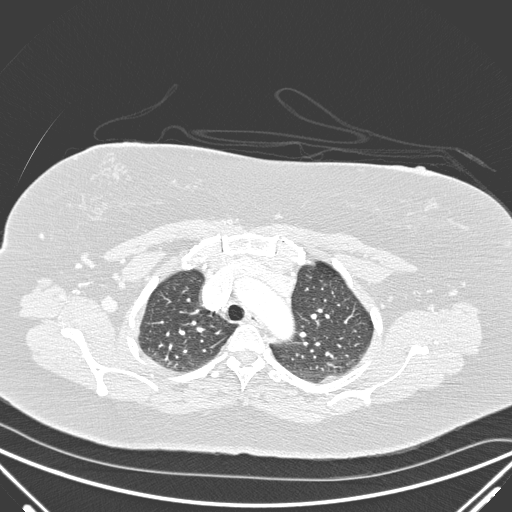
This is axial slice 162 of 220 (slice 1 is the lowest) of a chest CT; the image is 394 mm wide and the slice is 1.00 mm thick. Pulmonary nodule at left=323, top=283, right=327, bottom=287 (box = the union of the readers' outlines on this slice), outlined by all four readers, two of them on this slice; longest diameter on this slice 2.5 mm on average over the two outlines (1.1–3.8 mm). Ratings, by the readers' most common answer with dissent counted, for the whole nodule: most readers (three of four) put texture at 5/5 (solid), others 4/5 (one); margin 4/5 by two of four readers; the rest gave 3/5 (one), 5/5 (circumscribed) (one); sphericity 4/5, all four readers agreeing; calcification absent, all four readers agreeing; internal structure soft tissue, all four readers agreeing; subtlety 4/5 by two of four readers; the rest gave 2/5 (one), 5/5 (one); malignancy likelihood split among the readers: 2/5 (two), 3/5 (two). Scale key (1–5): texture non-solid→solid, margin indistinct→circumscribed, sphericity linear→round, subtlety extremely subtle→obvious, malignancy likelihood highly unlikely→highly suspicious of cancer. Box edges are in pixels from the top-left corner of the image.
Tube voltage 140 kVp; convolution kernel D.